Chest CT, axial plane, 135 kVp, kernel FC01. Slice 92/109 from the bottom of the scan; thickness 3.00 mm; image width 369 mm.
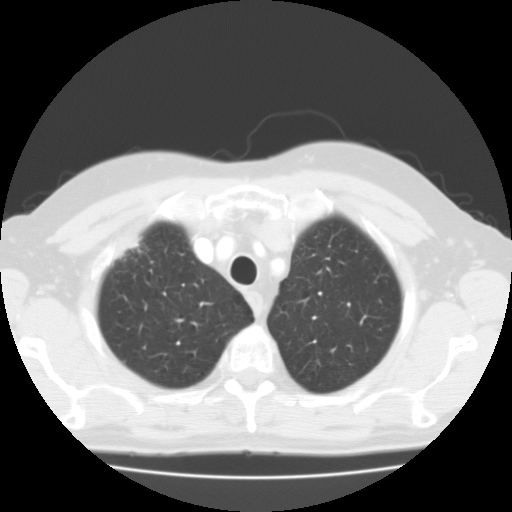
Pulmonary nodule outlined by three of the four readers, two of them on this slice; box left=117, top=235, right=141, bottom=258 (the union of the readers' outlines on this slice); median longest diameter on this slice 23.0 mm (readers' outlines 23.0 mm). Median ratings and the readers' spread, for the whole nodule: texture 5/5 (solid) at the median of three readers, spread 4/5 to 5/5 (solid); margin 4/5 at the median of three readers, spread 1/5 (indistinct) to 4/5; sphericity 2/5 at the median of three readers, spread 2/5 to 3/5 (ovoid); calcification absent, all three readers agreeing; internal structure soft tissue from all three readers; subtlety 5/5, all three readers agreeing; malignancy likelihood 3/5 at the median of three readers, spread 3–5. Scale key (1–5): texture non-solid→solid, margin indistinct→circumscribed, sphericity linear→round, subtlety extremely subtle→obvious, malignancy likelihood highly unlikely→highly suspicious of cancer. Box edges are in pixels from the top-left corner of the image.